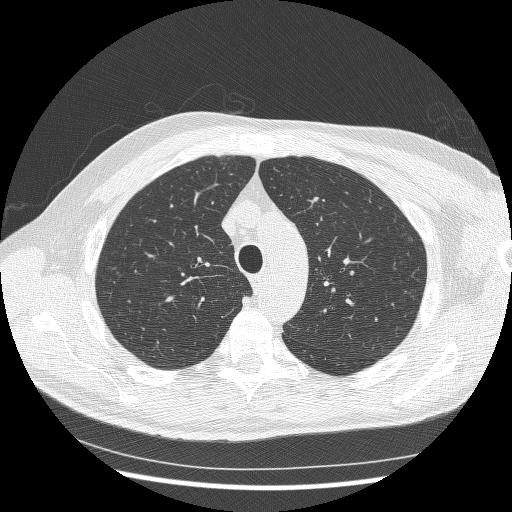
Axial chest CT slice 200 of 256 (counted from the lowest slice); tube voltage 120 kVp, convolution kernel BONE; slices 1.25 mm thick, image width 360 mm.
Pulmonary nodule, outlined by one of the four readers. Box on this slice left=408, top=235, right=413, bottom=242, that reader's outline on this slice; longest diameter on this slice 5.7 mm. That reader's ratings, for the whole nodule: texture 5/5 (solid); margin 5/5 (circumscribed); sphericity 2/5; calcification absent; internal structure soft tissue; subtlety 3/5; malignancy likelihood 2/5. Scale key (1–5): texture non-solid→solid, margin indistinct→circumscribed, sphericity linear→round, subtlety extremely subtle→obvious, malignancy likelihood highly unlikely→highly suspicious of cancer. Box edges are in pixels from the top-left corner of the image.